Chest CT, axial plane, 120 kVp, kernel BONE. Slice 153/270 from the bottom of the scan; thickness 1.25 mm; image width 360 mm.
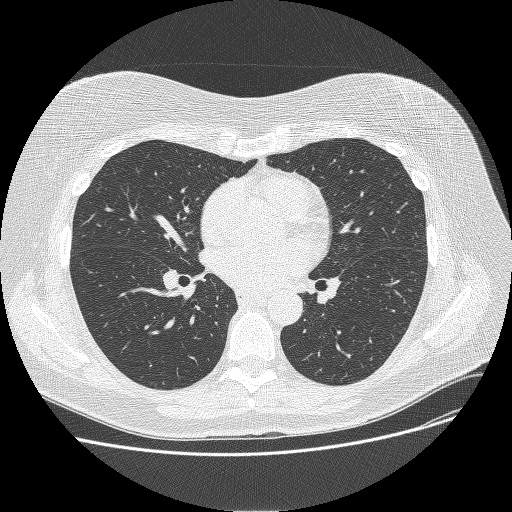
The readers outlined no nodule of 3 mm or more on this slice.